Chest CT, axial plane, 120 kVp, kernel B45f. Slice 102/347 from the bottom of the scan; thickness 1.00 mm; image width 320 mm.
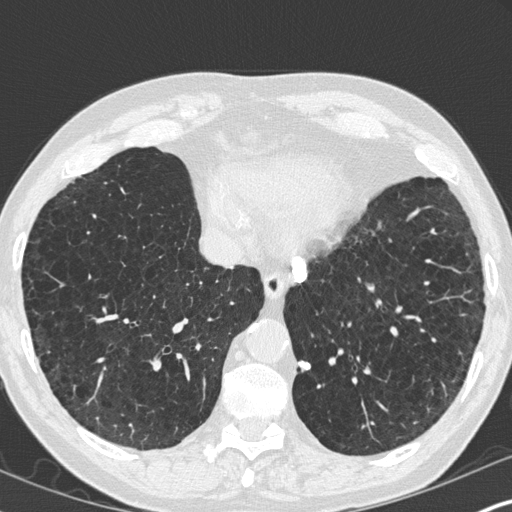
Pulmonary nodule, outlined by two of the four readers. Box on this slice left=298, top=360, right=311, bottom=372, the union of the readers' outlines on this slice; longest diameter on this slice 9.1 mm on average over the two outlines (9.0–9.2 mm). Ratings, by the readers' most common answer with dissent counted, for the whole nodule: texture 5/5 (solid) from both readers; margin split among the readers: 4/5 (one), 5/5 (circumscribed) (one); sphericity split among the readers: 3/5 (ovoid) (one), 4/5 (one); calcification solid calcification from both readers; internal structure soft tissue, both readers agreeing; subtlety 5/5 from both readers; malignancy likelihood 1/5, both readers agreeing. Scale key (1–5): texture non-solid→solid, margin indistinct→circumscribed, sphericity linear→round, subtlety extremely subtle→obvious, malignancy likelihood highly unlikely→highly suspicious of cancer. Box edges are in pixels from the top-left corner of the image.